Axial chest CT slice 213 of 280 (counted from the lowest slice); tube voltage 120 kVp, convolution kernel D; slices 1.00 mm thick, image width 289 mm.
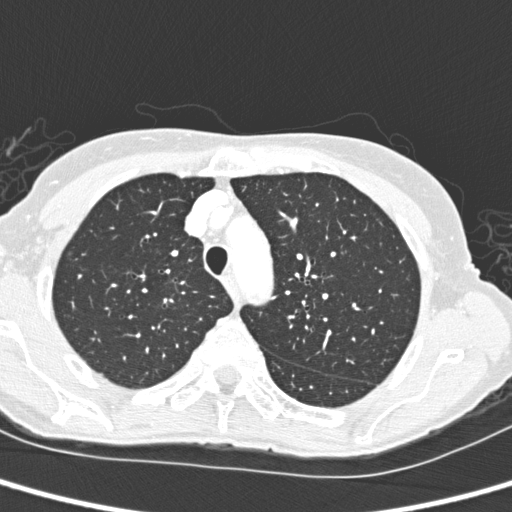
Pulmonary nodule, outlined by two of the four readers. Box on this slice left=67, top=251, right=72, bottom=255, the union of the readers' outlines on this slice; median longest diameter on this slice 2.8 mm (readers' outlines 2.4–3.3 mm). Median ratings and the readers' spread, for the whole nodule: median texture 3/5 (part-solid) (readers ranged 1/5 (non-solid) to 5/5 (solid)); margin 5/5 (circumscribed), both readers agreeing; median sphericity 4.5/5 (readers ranged 4/5 to 5/5 (round)); calcification absent, both readers agreeing; internal structure soft tissue from both readers; subtlety 2.5/5 at the median of two readers, spread 1–4; malignancy likelihood 1.5/5 at the median of two readers, spread 1–2. Scale key (1–5): texture non-solid→solid, margin indistinct→circumscribed, sphericity linear→round, subtlety extremely subtle→obvious, malignancy likelihood highly unlikely→highly suspicious of cancer. Box edges are in pixels from the top-left corner of the image.